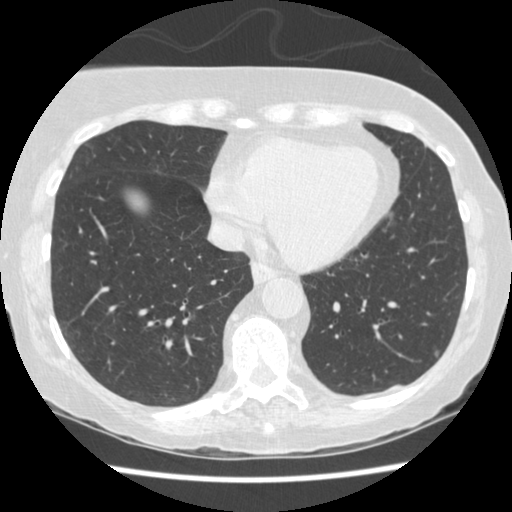
Axial slice 122 of 458 of a chest CT (slice 1 is the lowest), reconstructed with the STANDARD kernel at 120 kVp; 1.25 mm slice thickness and 320 mm image width.
Pulmonary nodule, outlined by all four readers. Box on this slice left=433, top=351, right=439, bottom=357, the union of the readers' outlines on this slice; the four outlines give a longest diameter on this slice between 2.7 and 4.5 mm. Ratings across the readers, for the whole nodule: texture from 4/5 to 5/5 (solid) across the four readers; margin from 3/5 to 5/5 (circumscribed) across the four readers; sphericity from 2/5 to 4/5 across the four readers; calcification absent from all four readers; internal structure soft tissue, all four readers agreeing; subtlety 3–5/5 (the readers disagree); malignancy likelihood 2–3/5 (the readers disagree). Scale key (1–5): texture non-solid→solid, margin indistinct→circumscribed, sphericity linear→round, subtlety extremely subtle→obvious, malignancy likelihood highly unlikely→highly suspicious of cancer. Box edges are in pixels from the top-left corner of the image.